Axial slice 87 of 116 of a chest CT (slice 1 is the lowest), reconstructed with the B31f kernel at 120 kVp; 3.00 mm slice thickness and 280 mm image width.
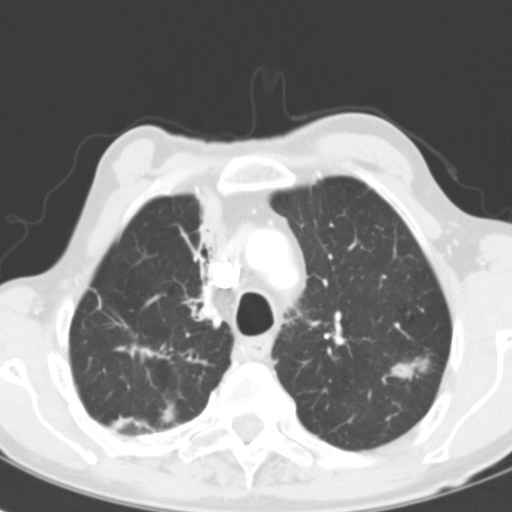
Pulmonary nodule outlined by all four readers; box left=388, top=351, right=432, bottom=380 (the union of the readers' outlines on this slice); median longest diameter on this slice 24.9 mm (readers' outlines 21.8–26.3 mm). Median ratings and the readers' spread, for the whole nodule: median texture 5/5 (solid) (readers ranged 3/5 (part-solid) to 5/5 (solid)); median margin 4/5 (readers ranged 3/5 to 5/5 (circumscribed)); median sphericity 4/5 (readers ranged 3/5 (ovoid) to 4/5); calcification absent, all four readers agreeing; internal structure: soft tissue (three), air (one); subtlety 5/5 from all four readers; malignancy likelihood 4/5 at the median of four readers, spread 2–5. Scale key (1–5): texture non-solid→solid, margin indistinct→circumscribed, sphericity linear→round, subtlety extremely subtle→obvious, malignancy likelihood highly unlikely→highly suspicious of cancer. Box edges are in pixels from the top-left corner of the image.